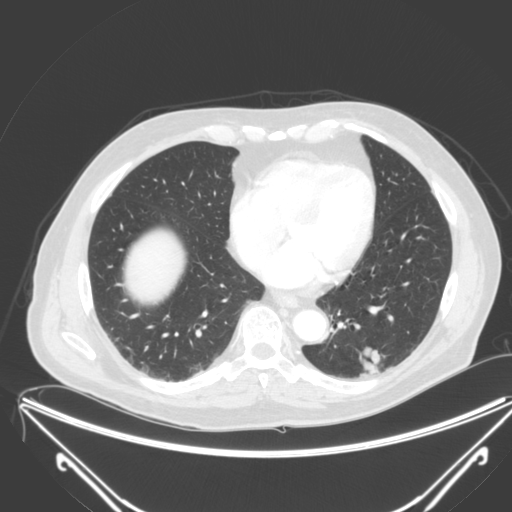
One axial slice (82 of 250, counting up from the lowest) of a chest CT acquired at 120 kVp with the B kernel; the image is 427 mm wide and the slice is 2.00 mm thick.
Pulmonary nodule at left=358, top=346, right=386, bottom=377 (box = the union of the readers' outlines on this slice), outlined by all four readers; the four outlines give a longest diameter on this slice between 21.4 and 27.1 mm. Ratings across the readers, for the whole nodule: texture from 4/5 to 5/5 (solid) across the four readers; margin from 2/5 to 4/5 across the four readers; sphericity from 3/5 (ovoid) to 5/5 (round) across the four readers; calcification absent from all four readers; internal structure soft tissue, all four readers agreeing; subtlety 5/5 from all four readers; malignancy likelihood 3–5/5 (the readers disagree). Scale key (1–5): texture non-solid→solid, margin indistinct→circumscribed, sphericity linear→round, subtlety extremely subtle→obvious, malignancy likelihood highly unlikely→highly suspicious of cancer. Box edges are in pixels from the top-left corner of the image.